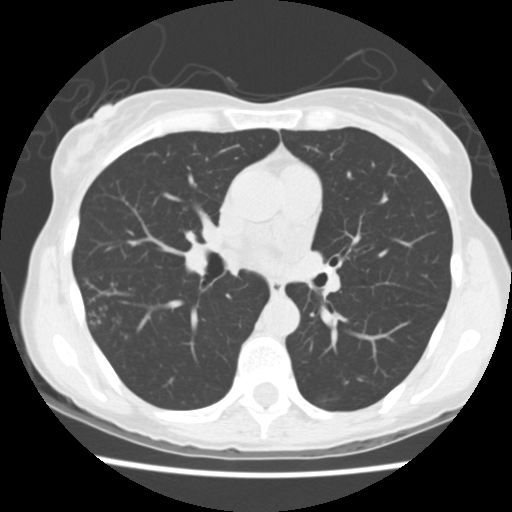
Axial chest CT slice 90 of 163 (counted from the lowest slice); 2.50 mm thick, image width 300 mm. No nodule of 3 mm or larger was outlined by any of the four readers on this slice.
Scan settings: 120 kVp, STANDARD reconstruction kernel.